One axial slice (117 of 350, counting up from the lowest) of a chest CT acquired at 120 kVp with the C kernel; the image is 371 mm wide and the slice is 1.50 mm thick.
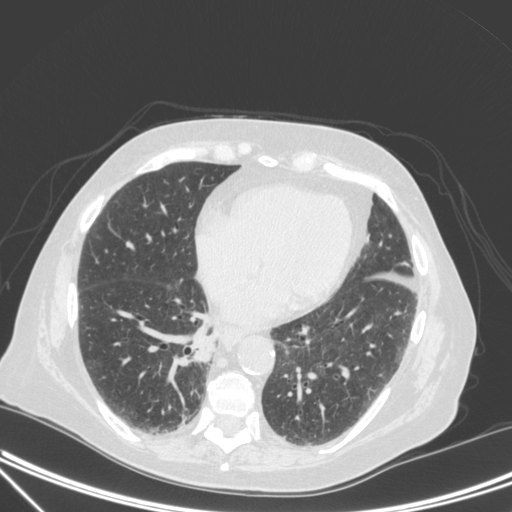
Pulmonary nodule, outlined by one of the four readers. Box on this slice left=191, top=332, right=217, bottom=362, that reader's outline on this slice; longest diameter on this slice 26.2 mm. Ratings by that reader, for the whole nodule: texture 5/5 (solid); margin 3/5; sphericity 3/5 (ovoid); calcification absent; internal structure soft tissue; subtlety 5/5; malignancy likelihood 4/5. Scale key (1–5): texture non-solid→solid, margin indistinct→circumscribed, sphericity linear→round, subtlety extremely subtle→obvious, malignancy likelihood highly unlikely→highly suspicious of cancer. Box edges are in pixels from the top-left corner of the image.